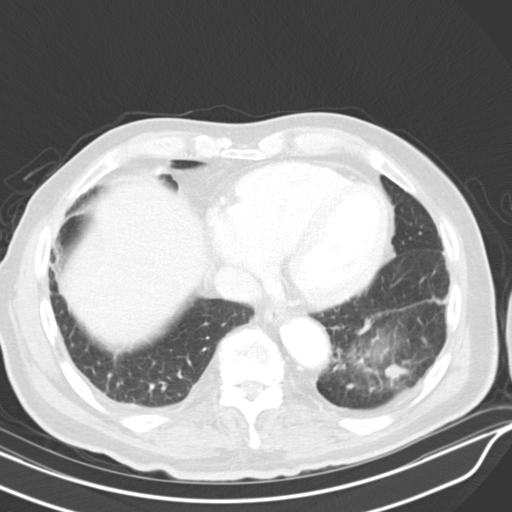
Chest CT, axial plane, 130 kVp, kernel B30s. Slice 207/319 from the bottom of the scan; thickness 4.00 mm; image width 373 mm.
Pulmonary nodule, outlined by all four readers. Box on this slice left=384, top=363, right=409, bottom=386, the union of the readers' outlines on this slice; longest diameter on this slice 16.5–18.2 mm across the four outlines. The readers' ratings, as ranges where they differ, for the whole nodule: texture from 3/5 (part-solid) to 5/5 (solid) across the four readers; margin from 2/5 to 4/5 across the four readers; sphericity from 2/5 to 4/5 across the four readers; calcification absent from all four readers; internal structure soft tissue, all four readers agreeing; subtlety 4–5/5 (the readers disagree); malignancy likelihood rated between 3 and 4 out of 5 by the four readers. Scale key (1–5): texture non-solid→solid, margin indistinct→circumscribed, sphericity linear→round, subtlety extremely subtle→obvious, malignancy likelihood highly unlikely→highly suspicious of cancer. Box edges are in pixels from the top-left corner of the image.